Axial chest CT slice 200 of 273 (counted from the lowest slice); tube voltage 120 kVp, convolution kernel STANDARD; slices 1.25 mm thick, image width 379 mm.
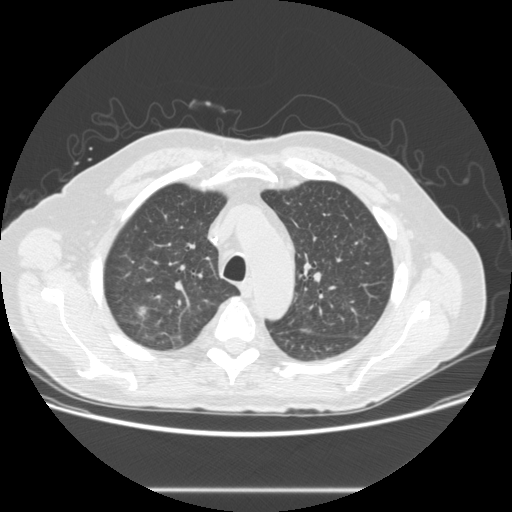
Pulmonary nodule outlined by all four readers; box left=137, top=306, right=147, bottom=319 (the union of the readers' outlines on this slice); longest diameter on this slice 8.4 mm on average over the four outlines (7.0–9.7 mm). The readers' prevailing ratings and who disagreed, for the whole nodule: texture split among the readers: 4/5 (two), 5/5 (solid) (two); margin 4/5 by two of four readers; the rest gave 2/5 (one), 3/5 (one); sphericity split among the readers: 3/5 (ovoid) (two), 4/5 (two); calcification absent from all four readers; internal structure soft tissue from all four readers; most readers (three of four) put subtlety at 4/5, others 3/5 (one); malignancy likelihood 3/5 by two of four readers; the rest gave 4/5 (one), 5/5 (one). Scale key (1–5): texture non-solid→solid, margin indistinct→circumscribed, sphericity linear→round, subtlety extremely subtle→obvious, malignancy likelihood highly unlikely→highly suspicious of cancer. Box edges are in pixels from the top-left corner of the image.